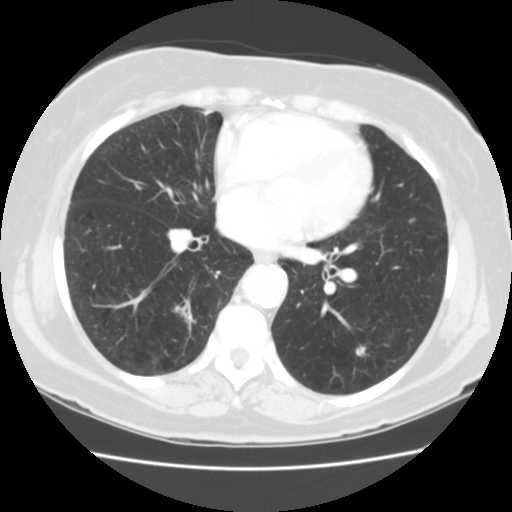
This is axial slice 70 of 133 (slice 1 is the lowest) of a chest CT; the image is 320 mm wide and the slice is 2.50 mm thick. Pulmonary nodule at left=357, top=347, right=364, bottom=355 (box = that reader's outline on this slice), outlined by one of the four readers; longest diameter on this slice 5.8 mm. That reader's ratings, for the whole nodule: texture 1/5 (non-solid); margin 2/5; sphericity 5/5 (round); calcification absent; internal structure soft tissue; subtlety 1/5; malignancy likelihood 2/5. Scale key (1–5): texture non-solid→solid, margin indistinct→circumscribed, sphericity linear→round, subtlety extremely subtle→obvious, malignancy likelihood highly unlikely→highly suspicious of cancer. Box edges are in pixels from the top-left corner of the image.
Acquired at 120 kVp and reconstructed with the STANDARD kernel.